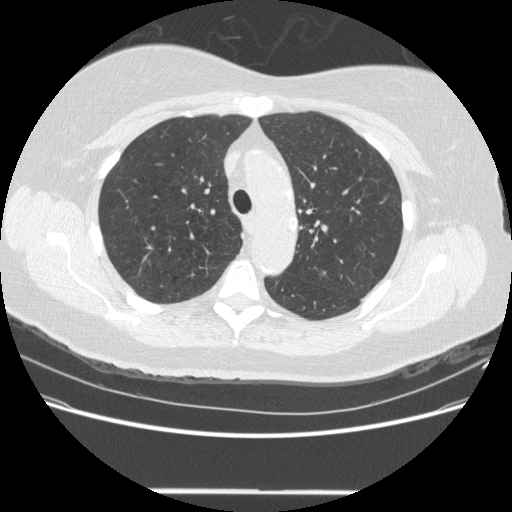
One axial slice (347 of 481, counting up from the lowest) of a chest CT acquired at 120 kVp with the STANDARD kernel; the image is 380 mm wide and the slice is 1.25 mm thick.
Pulmonary nodule at left=319, top=269, right=327, bottom=277 (box = the union of the readers' outlines on this slice), outlined by three of the four readers; the three outlines give a longest diameter on this slice between 5.0 and 6.1 mm. The readers' ratings, as ranges where they differ, for the whole nodule: texture from 3/5 (part-solid) to 5/5 (solid) across the three readers; margin from 2/5 to 4/5 across the three readers; sphericity from 3/5 (ovoid) to 4/5 across the three readers; calcification absent, all three readers agreeing; internal structure soft tissue from all three readers; subtlety 2–4/5 (the readers disagree); malignancy likelihood from 2/5 to 3/5 across the three readers. Scale key (1–5): texture non-solid→solid, margin indistinct→circumscribed, sphericity linear→round, subtlety extremely subtle→obvious, malignancy likelihood highly unlikely→highly suspicious of cancer. Box edges are in pixels from the top-left corner of the image.